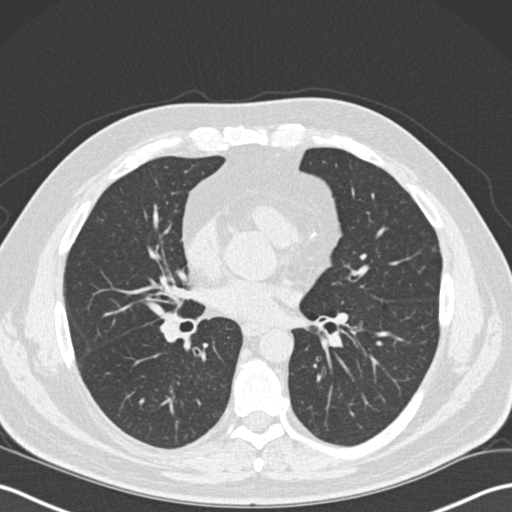
Chest CT, axial plane, 120 kVp, kernel B30f. Slice 99/191 from the bottom of the scan; thickness 2.00 mm; image width 350 mm.
Pulmonary nodule, outlined by two of the four readers. Box on this slice left=431, top=245, right=437, bottom=253, the union of the readers' outlines on this slice; longest diameter on this slice 5.6–5.8 mm across the two outlines. Ratings across the readers, for the whole nodule: texture from 1/5 (non-solid) to 2/5 across the two readers; margin 2/5, both readers agreeing; sphericity from 3/5 (ovoid) to 5/5 (round) across the two readers; calcification absent, both readers agreeing; internal structure soft tissue, both readers agreeing; subtlety rated between 1 and 5 out of 5 by the two readers; malignancy likelihood 2/5 from both readers. Scale key (1–5): texture non-solid→solid, margin indistinct→circumscribed, sphericity linear→round, subtlety extremely subtle→obvious, malignancy likelihood highly unlikely→highly suspicious of cancer. Box edges are in pixels from the top-left corner of the image.